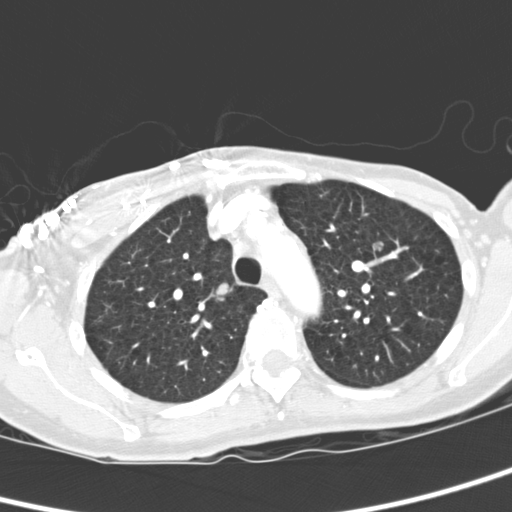
Axial slice 244 of 321 of a chest CT (slice 1 is the lowest), reconstructed with the D kernel at 120 kVp; 2.00 mm slice thickness and 285 mm image width.
Two pulmonary nodules on this slice, listed from the image's left to its right. (1) Pulmonary nodule outlined by all four readers; box left=214, top=282, right=231, bottom=302 (the union of the readers' outlines on this slice); median longest diameter on this slice 10.2 mm (readers' outlines 9.6–12.0 mm). Median ratings and the readers' spread, for the whole nodule: texture 5/5 (solid), all four readers agreeing; median margin 5/5 (circumscribed) (readers ranged 4/5 to 5/5 (circumscribed)); median sphericity 5/5 (round) (readers ranged 4/5 to 5/5 (round)); calcification absent, all four readers agreeing; internal structure soft tissue from all four readers; subtlety 5/5 from all four readers; malignancy likelihood 4.5/5 at the median of four readers, spread 3–5. (2) Pulmonary nodule outlined by all four readers, three of them on this slice; box left=372, top=241, right=385, bottom=252 (the union of the readers' outlines on this slice); median longest diameter on this slice 7.1 mm (readers' outlines 4.5–7.5 mm). Ratings, median across the readers with their spread, for the whole nodule: texture 5/5 (solid), all four readers agreeing; margin 5/5 (circumscribed) from all four readers; median sphericity 4.5/5 (readers ranged 4/5 to 5/5 (round)); calcification absent, all four readers agreeing; internal structure soft tissue from all four readers; subtlety 5/5 from all four readers; median malignancy likelihood 4/5 (readers ranged 2–5). Scale key (1–5): texture non-solid→solid, margin indistinct→circumscribed, sphericity linear→round, subtlety extremely subtle→obvious, malignancy likelihood highly unlikely→highly suspicious of cancer. Box edges are in pixels from the top-left corner of the image.